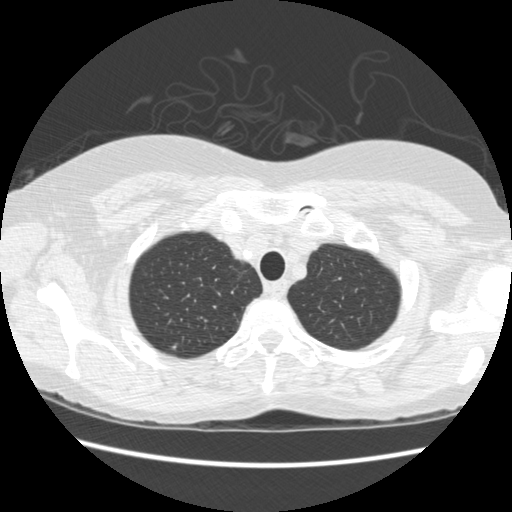
Slice 422/477 of a chest CT, counting up from the lowest; image width 340 mm, slice thickness 1.25 mm. Pulmonary nodule, outlined by one of the four readers. Box on this slice left=171, top=345, right=176, bottom=350, that reader's outline on this slice; longest diameter on this slice 4.3 mm. Ratings by that reader, for the whole nodule: texture 5/5 (solid); margin 4/5; sphericity 3/5 (ovoid); calcification absent; internal structure soft tissue; subtlety 4/5; malignancy likelihood 3/5. Scale key (1–5): texture non-solid→solid, margin indistinct→circumscribed, sphericity linear→round, subtlety extremely subtle→obvious, malignancy likelihood highly unlikely→highly suspicious of cancer. Box edges are in pixels from the top-left corner of the image.
Acquired at 120 kVp and reconstructed with the STANDARD kernel.